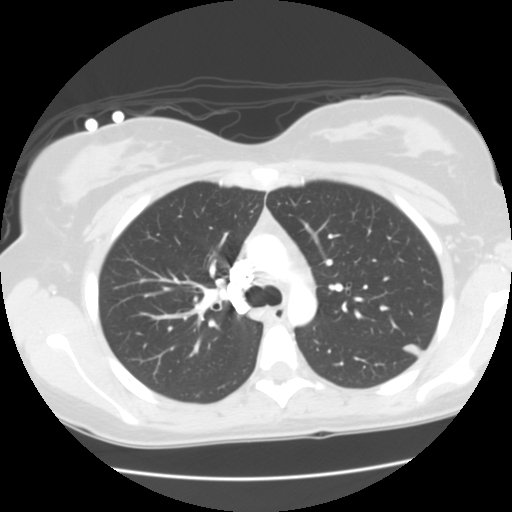
One axial slice (100 of 133, counting up from the lowest) of a chest CT acquired at 120 kVp with the STANDARD kernel; the image is 320 mm wide and the slice is 2.50 mm thick.
Pulmonary nodule outlined by one of the four readers; box left=403, top=344, right=423, bottom=356 (that reader's outline on this slice); longest diameter on this slice 12.6 mm. Ratings by that reader, for the whole nodule: texture 5/5 (solid); margin 4/5; sphericity 3/5 (ovoid); calcification absent; internal structure soft tissue; subtlety 5/5; malignancy likelihood 3/5. Scale key (1–5): texture non-solid→solid, margin indistinct→circumscribed, sphericity linear→round, subtlety extremely subtle→obvious, malignancy likelihood highly unlikely→highly suspicious of cancer. Box edges are in pixels from the top-left corner of the image.